Chest CT, axial plane, 120 kVp, kernel B31f. Slice 46/121 from the bottom of the scan; thickness 3.00 mm; image width 345 mm.
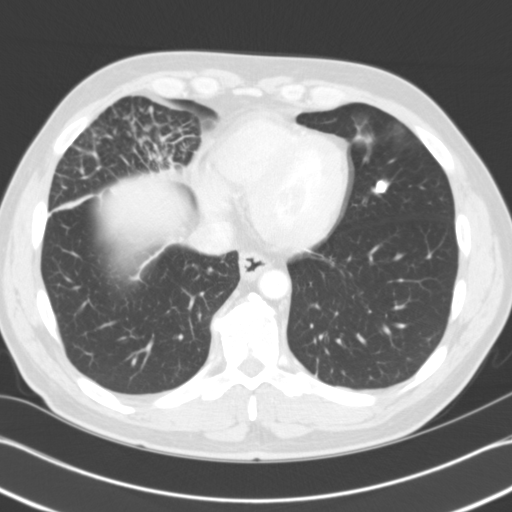
Pulmonary nodule at left=375, top=180, right=387, bottom=193 (box = the union of the readers' outlines on this slice), outlined by all four readers; longest diameter on this slice 9.2 mm on average over the four outlines (8.8–9.7 mm). The readers' prevailing ratings and who disagreed, for the whole nodule: texture 5/5 (solid), all four readers agreeing; margin 5/5 (circumscribed) from all four readers; sphericity split among the readers: 4/5 (two), 5/5 (round) (two); calcification solid calcification from all four readers; internal structure soft tissue from all four readers; subtlety 5/5, all four readers agreeing; malignancy likelihood 1/5 from all four readers. Scale key (1–5): texture non-solid→solid, margin indistinct→circumscribed, sphericity linear→round, subtlety extremely subtle→obvious, malignancy likelihood highly unlikely→highly suspicious of cancer. Box edges are in pixels from the top-left corner of the image.